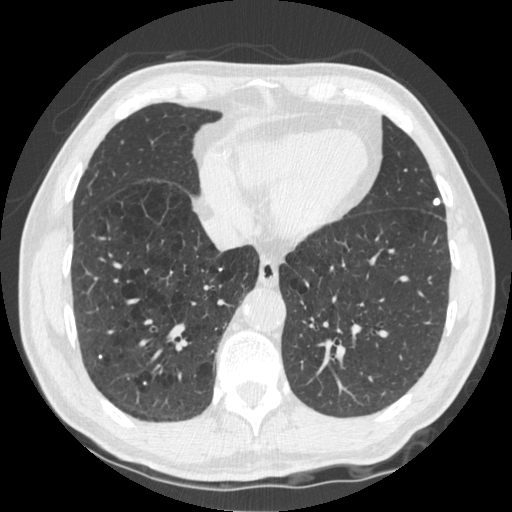
Axial chest CT slice 160 of 535 (counted from the lowest slice); tube voltage 120 kVp, convolution kernel STANDARD; slices 1.25 mm thick, image width 340 mm.
Pulmonary nodule outlined by three of the four readers; box left=433, top=198, right=441, bottom=206 (the union of the readers' outlines on this slice); the three outlines give a longest diameter on this slice between 4.8 and 5.7 mm. Ratings across the readers, for the whole nodule: texture 5/5 (solid), all three readers agreeing; margin 5/5 (circumscribed) from all three readers; sphericity 5/5 (round) from all three readers; calcification solid calcification, all three readers agreeing; internal structure soft tissue from all three readers; subtlety 5/5 from all three readers; malignancy likelihood 1/5 from all three readers. Scale key (1–5): texture non-solid→solid, margin indistinct→circumscribed, sphericity linear→round, subtlety extremely subtle→obvious, malignancy likelihood highly unlikely→highly suspicious of cancer. Box edges are in pixels from the top-left corner of the image.